Axial chest CT slice 80 of 133 (counted from the lowest slice); tube voltage 120 kVp, convolution kernel LUNG; slices 2.50 mm thick, image width 440 mm.
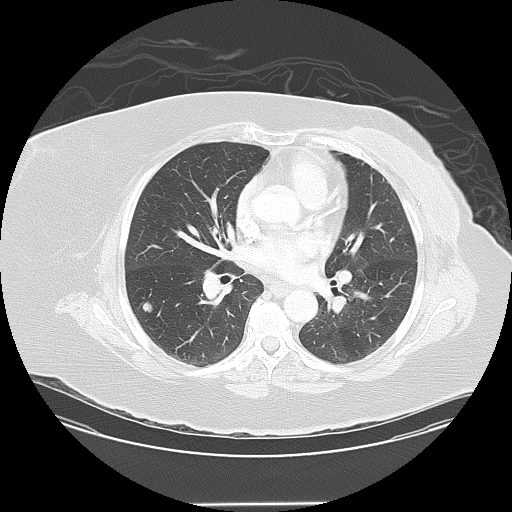
Pulmonary nodule outlined by all four readers; box left=142, top=301, right=153, bottom=313 (the union of the readers' outlines on this slice); median longest diameter on this slice 9.5 mm (readers' outlines 9.3–10.8 mm). Ratings, median across the readers with their spread, for the whole nodule: texture 5/5 (solid) from all four readers; margin 5/5 (circumscribed) at the median of four readers, spread 4/5 to 5/5 (circumscribed); sphericity 4/5 at the median of four readers, spread 3/5 (ovoid) to 4/5; calcification absent from all four readers; internal structure soft tissue from all four readers; subtlety 5/5 at the median of four readers, spread 4–5; median malignancy likelihood 3/5 (readers ranged 2–5). Scale key (1–5): texture non-solid→solid, margin indistinct→circumscribed, sphericity linear→round, subtlety extremely subtle→obvious, malignancy likelihood highly unlikely→highly suspicious of cancer. Box edges are in pixels from the top-left corner of the image.